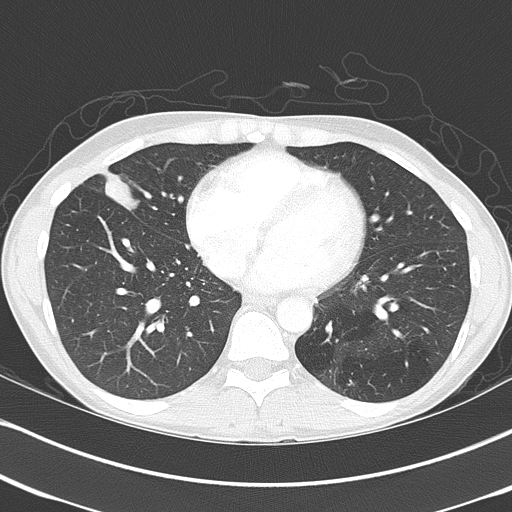
Chest CT, axial plane, 120 kVp, kernel B70f. Slice 169/368 from the bottom of the scan; thickness 2.00 mm; image width 319 mm.
Pulmonary nodule outlined by all four readers; box left=102, top=170, right=140, bottom=211 (the union of the readers' outlines on this slice); longest diameter on this slice 28.8 mm on average over the four outlines (26.0–30.7 mm). The readers' prevailing ratings and who disagreed, for the whole nodule: texture 5/5 (solid), all four readers agreeing; margin 4/5 by two of four readers; the rest gave 2/5 (one), 5/5 (circumscribed) (one); most readers (three of four) put sphericity at 3/5 (ovoid), others 2/5 (one); calcification split among the readers: laminated calcification (one), absent (one), popcorn calcification (one), non-central calcification (one); internal structure soft tissue, all four readers agreeing; subtlety 5/5, all four readers agreeing; malignancy likelihood split among the readers: 1/5 (one), 2/5 (one), 4/5 (one), 5/5 (one). Scale key (1–5): texture non-solid→solid, margin indistinct→circumscribed, sphericity linear→round, subtlety extremely subtle→obvious, malignancy likelihood highly unlikely→highly suspicious of cancer. Box edges are in pixels from the top-left corner of the image.